One axial slice (143 of 246, counting up from the lowest) of a chest CT acquired at 120 kVp with the STANDARD kernel; the image is 440 mm wide and the slice is 1.25 mm thick.
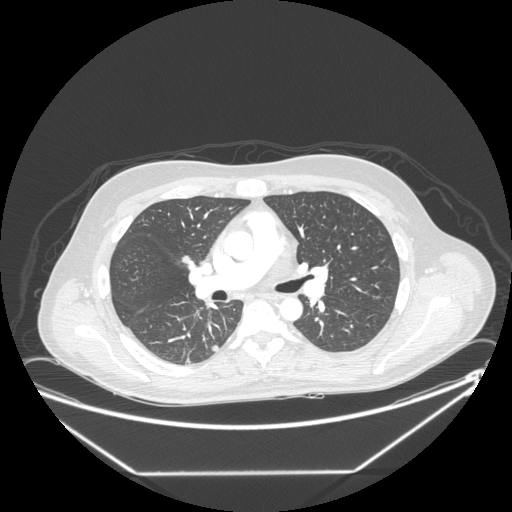
Pulmonary nodule at left=211, top=345, right=219, bottom=351 (box = the union of the readers' outlines on this slice), outlined by three of the four readers; the three outlines give a longest diameter on this slice between 6.3 and 7.7 mm. Ratings across the readers, for the whole nodule: texture 5/5 (solid), all three readers agreeing; margin from 4/5 to 5/5 (circumscribed) across the three readers; sphericity from 4/5 to 5/5 (round) across the three readers; calcification absent from all three readers; internal structure soft tissue, all three readers agreeing; subtlety 4/5, all three readers agreeing; malignancy likelihood 3–4/5 (the readers disagree). Scale key (1–5): texture non-solid→solid, margin indistinct→circumscribed, sphericity linear→round, subtlety extremely subtle→obvious, malignancy likelihood highly unlikely→highly suspicious of cancer. Box edges are in pixels from the top-left corner of the image.